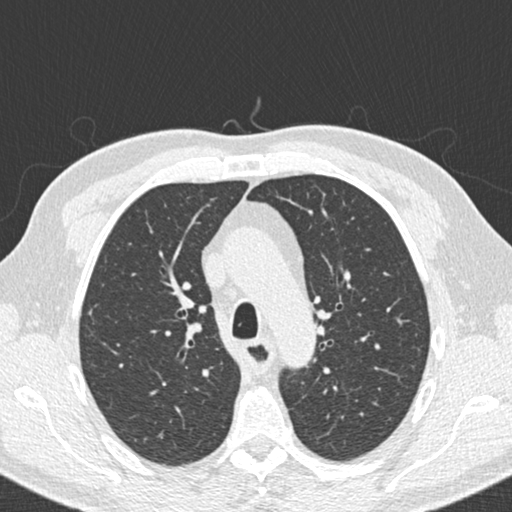
Axial chest CT slice 142 of 197 (counted from the lowest slice); 2.00 mm thick, image width 320 mm. Pulmonary nodule outlined by all four readers, three of them on this slice; box left=88, top=309, right=92, bottom=315 (the union of the readers' outlines on this slice); median longest diameter on this slice 4.0 mm (readers' outlines 2.3–4.2 mm). Median ratings and the readers' spread, for the whole nodule: texture 5/5 (solid) at the median of four readers, spread 4/5 to 5/5 (solid); median margin 4/5 (readers ranged 2/5 to 5/5 (circumscribed)); median sphericity 3/5 (ovoid) (readers ranged 3/5 (ovoid) to 5/5 (round)); calcification absent from all four readers; internal structure soft tissue from all four readers; subtlety 3.5/5 at the median of four readers, spread 3–5; malignancy likelihood 3/5 at the median of four readers, spread 2–3. Scale key (1–5): texture non-solid→solid, margin indistinct→circumscribed, sphericity linear→round, subtlety extremely subtle→obvious, malignancy likelihood highly unlikely→highly suspicious of cancer. Box edges are in pixels from the top-left corner of the image.
Scan settings: 120 kVp, B30f reconstruction kernel.